Axial chest CT slice 87 of 123 (counted from the lowest slice); tube voltage 140 kVp, convolution kernel BONE; slices 2.50 mm thick, image width 360 mm.
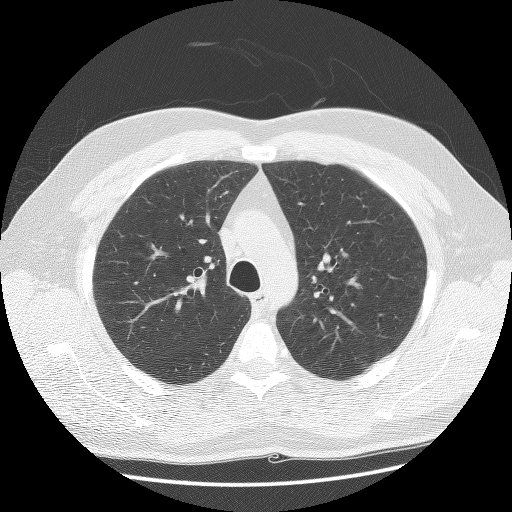
This slice carries no reader outline of a nodule 3 mm or larger.